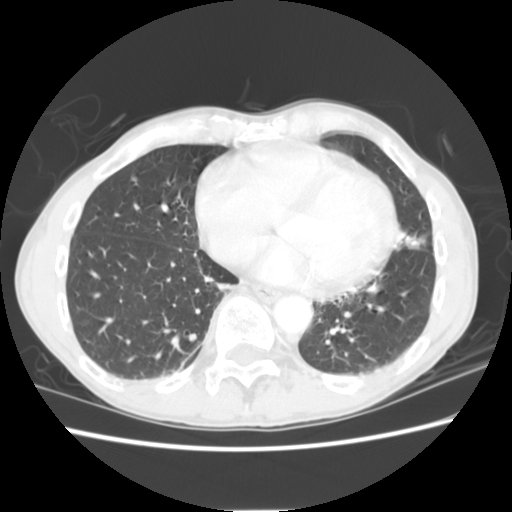
One axial slice (76 of 255, counting up from the lowest) of a chest CT acquired at 120 kVp with the STANDARD kernel; the image is 340 mm wide and the slice is 2.50 mm thick.
Pulmonary nodule outlined by one of the four readers; box left=129, top=175, right=139, bottom=182 (that reader's outline on this slice); longest diameter on this slice 7.7 mm. That reader's ratings, for the whole nodule: texture 5/5 (solid); margin 5/5 (circumscribed); sphericity 3/5 (ovoid); calcification absent; internal structure soft tissue; subtlety 4/5; malignancy likelihood 2/5. Scale key (1–5): texture non-solid→solid, margin indistinct→circumscribed, sphericity linear→round, subtlety extremely subtle→obvious, malignancy likelihood highly unlikely→highly suspicious of cancer. Box edges are in pixels from the top-left corner of the image.